One axial slice (63 of 125, counting up from the lowest) of a chest CT acquired at 120 kVp with the LUNG kernel; the image is 360 mm wide and the slice is 2.50 mm thick.
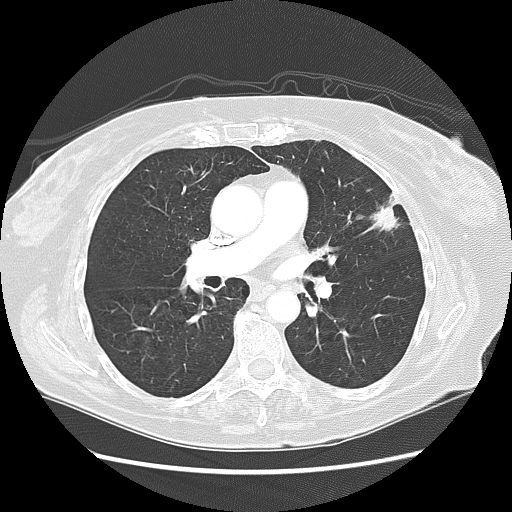
Two pulmonary nodules are outlined on this slice; from the image's left to its right: (1) Pulmonary nodule, outlined by one of the four readers. Box on this slice left=356, top=215, right=364, bottom=219, that reader's outline on this slice; longest diameter on this slice 6.0 mm. That reader's ratings, for the whole nodule: texture 2/5; margin 3/5; sphericity 2/5; calcification absent; internal structure soft tissue; subtlety 1/5; malignancy likelihood 3/5. (2) Pulmonary nodule at left=369, top=194, right=401, bottom=232 (box = the union of the readers' outlines on this slice), outlined by all four readers; the four outlines give a longest diameter on this slice between 25.2 and 28.2 mm. Ratings across the readers, for the whole nodule: texture from 3/5 (part-solid) to 5/5 (solid) across the four readers; margin from 1/5 (indistinct) to 3/5 across the four readers; sphericity from 2/5 to 4/5 across the four readers; calcification absent from all four readers; internal structure soft tissue, all four readers agreeing; subtlety 5/5 from all four readers; malignancy likelihood rated between 3 and 5 out of 5 by the four readers. Scale key (1–5): texture non-solid→solid, margin indistinct→circumscribed, sphericity linear→round, subtlety extremely subtle→obvious, malignancy likelihood highly unlikely→highly suspicious of cancer. Box edges are in pixels from the top-left corner of the image.